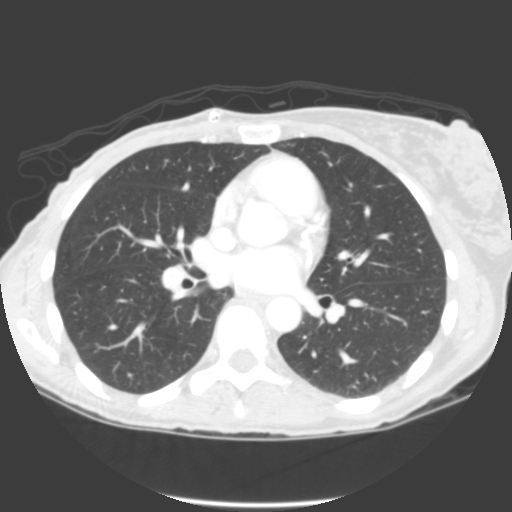
One axial slice (152 of 325, counting up from the lowest) of a chest CT acquired at 120 kVp with the B kernel; the image is 313 mm wide and the slice is 2.00 mm thick.
The readers outlined no nodule of 3 mm or more on this slice.